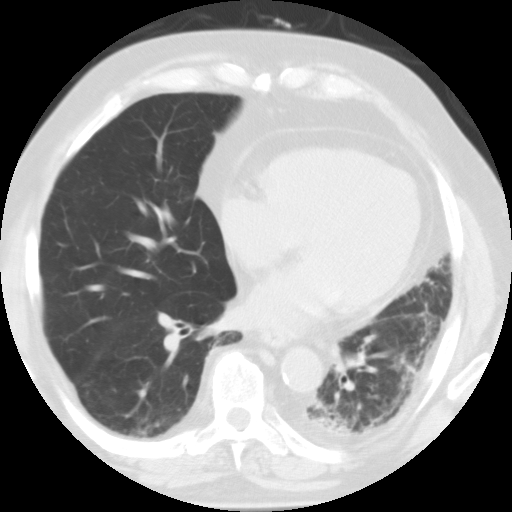
Axial chest CT slice 53 of 113 (counted from the lowest slice); tube voltage 135 kVp, convolution kernel FC01; slices 3.00 mm thick, image width 326 mm.
No nodule 3 mm or larger was outlined here by any reader.